Axial slice 173 of 248 of a chest CT (slice 1 is the lowest), reconstructed with the STANDARD kernel at 120 kVp; 1.25 mm slice thickness and 360 mm image width.
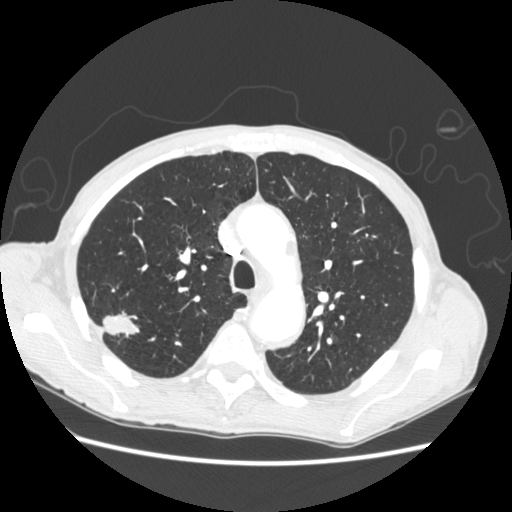
Pulmonary nodule, outlined by all four readers. Box on this slice left=102, top=310, right=141, bottom=339, the union of the readers' outlines on this slice; the four outlines give a longest diameter on this slice between 23.0 and 28.9 mm. The readers' ratings, as ranges where they differ, for the whole nodule: texture 5/5 (solid), all four readers agreeing; margin from 2/5 to 5/5 (circumscribed) across the four readers; sphericity from 3/5 (ovoid) to 4/5 across the four readers; calcification absent, all four readers agreeing; internal structure soft tissue, all four readers agreeing; subtlety 5/5, all four readers agreeing; malignancy likelihood 3–5/5 (the readers disagree). Scale key (1–5): texture non-solid→solid, margin indistinct→circumscribed, sphericity linear→round, subtlety extremely subtle→obvious, malignancy likelihood highly unlikely→highly suspicious of cancer. Box edges are in pixels from the top-left corner of the image.